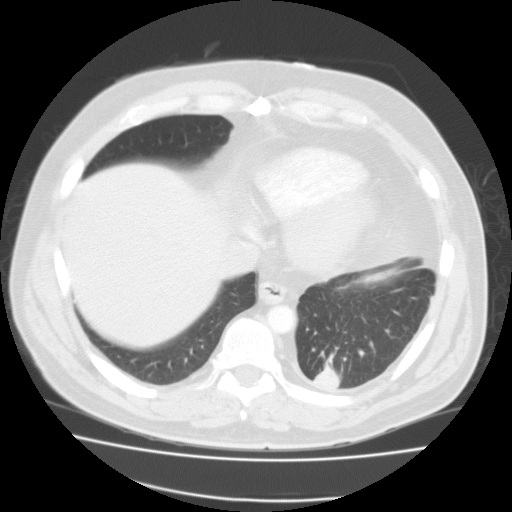
Axial chest CT slice 43 of 115 (counted from the lowest slice); 3.00 mm thick, image width 400 mm. Pulmonary nodule, outlined by all four readers. Box on this slice left=313, top=358, right=340, bottom=388, the union of the readers' outlines on this slice; median longest diameter on this slice 21.2 mm (readers' outlines 20.6–23.7 mm). Median ratings and the readers' spread, for the whole nodule: texture 5/5 (solid) at the median of four readers, spread 4/5 to 5/5 (solid); median margin 4/5 (readers ranged 2/5 to 4/5); median sphericity 3.5/5 (readers ranged 2/5 to 4/5); calcification split among the readers: non-central calcification (two), absent (two); internal structure soft tissue, all four readers agreeing; subtlety 5/5, all four readers agreeing; malignancy likelihood 3/5 at the median of four readers, spread 2–5. Scale key (1–5): texture non-solid→solid, margin indistinct→circumscribed, sphericity linear→round, subtlety extremely subtle→obvious, malignancy likelihood highly unlikely→highly suspicious of cancer. Box edges are in pixels from the top-left corner of the image.
Tube voltage 135 kVp; convolution kernel FC01.